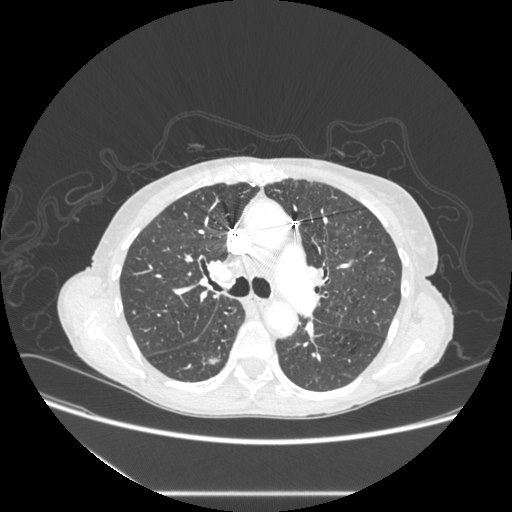
Axial slice 187 of 289 of a chest CT (slice 1 is the lowest), reconstructed with the STANDARD kernel at 120 kVp; 1.25 mm slice thickness and 391 mm image width.
Pulmonary nodule, outlined by all four readers. Box on this slice left=207, top=358, right=220, bottom=365, the union of the readers' outlines on this slice; median longest diameter on this slice 8.0 mm (readers' outlines 7.2–10.0 mm). Ratings, median across the readers with their spread, for the whole nodule: median texture 4.5/5 (readers ranged 4/5 to 5/5 (solid)); margin 4/5, all four readers agreeing; sphericity 3/5 (ovoid) at the median of four readers, spread 3/5 (ovoid) to 5/5 (round); calcification absent, all four readers agreeing; internal structure soft tissue from all four readers; subtlety 5/5 at the median of four readers, spread 4–5; malignancy likelihood 4.5/5 at the median of four readers, spread 3–5. Scale key (1–5): texture non-solid→solid, margin indistinct→circumscribed, sphericity linear→round, subtlety extremely subtle→obvious, malignancy likelihood highly unlikely→highly suspicious of cancer. Box edges are in pixels from the top-left corner of the image.